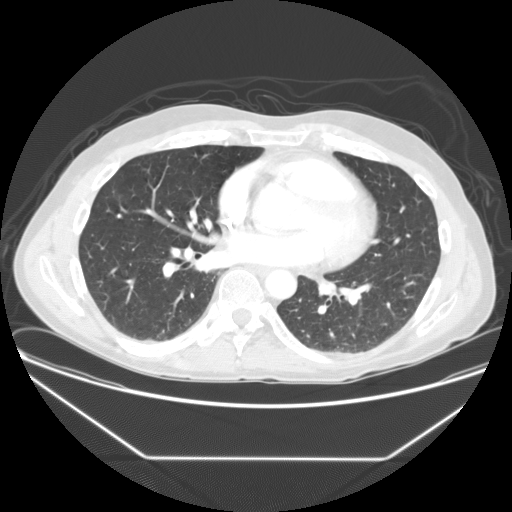
Axial chest CT slice 71 of 137 (counted from the lowest slice); tube voltage 120 kVp, convolution kernel STANDARD; slices 2.50 mm thick, image width 400 mm.
Pulmonary nodule outlined by two of the four readers; box left=117, top=214, right=122, bottom=218 (the union of the readers' outlines on this slice); median longest diameter on this slice 4.6 mm (readers' outlines 4.6 mm). Ratings, median across the readers with their spread, for the whole nodule: texture 5/5 (solid) from both readers; margin 5/5 (circumscribed), both readers agreeing; median sphericity 4/5 (readers ranged 3/5 (ovoid) to 5/5 (round)); calcification solid calcification, both readers agreeing; internal structure soft tissue from both readers; median subtlety 4.5/5 (readers ranged 4–5); malignancy likelihood 1/5 from both readers. Scale key (1–5): texture non-solid→solid, margin indistinct→circumscribed, sphericity linear→round, subtlety extremely subtle→obvious, malignancy likelihood highly unlikely→highly suspicious of cancer. Box edges are in pixels from the top-left corner of the image.